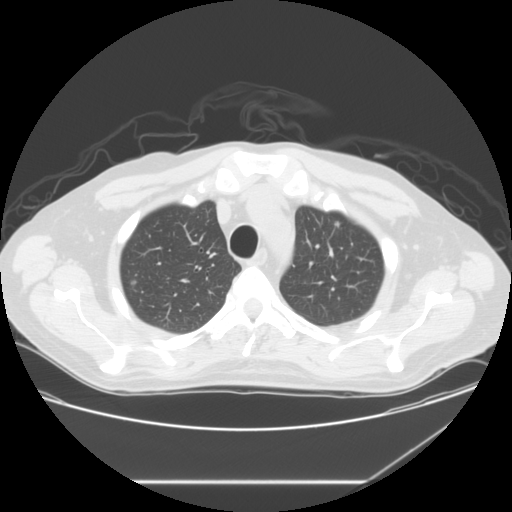
One axial slice (108 of 133, counting up from the lowest) of a chest CT acquired at 120 kVp with the STANDARD kernel; the image is 400 mm wide and the slice is 2.50 mm thick.
Pulmonary nodule, outlined by all four readers, three of them on this slice. Box on this slice left=131, top=280, right=137, bottom=285, the union of the readers' outlines on this slice; median longest diameter on this slice 4.6 mm (readers' outlines 3.9–4.9 mm). Median ratings and the readers' spread, for the whole nodule: texture 4.5/5 at the median of four readers, spread 4/5 to 5/5 (solid); median margin 4.5/5 (readers ranged 4/5 to 5/5 (circumscribed)); median sphericity 5/5 (round) (readers ranged 4/5 to 5/5 (round)); calcification absent from all four readers; internal structure soft tissue, all four readers agreeing; subtlety 4/5 at the median of four readers, spread 3–4; median malignancy likelihood 3/5 (readers ranged 2–3). Scale key (1–5): texture non-solid→solid, margin indistinct→circumscribed, sphericity linear→round, subtlety extremely subtle→obvious, malignancy likelihood highly unlikely→highly suspicious of cancer. Box edges are in pixels from the top-left corner of the image.